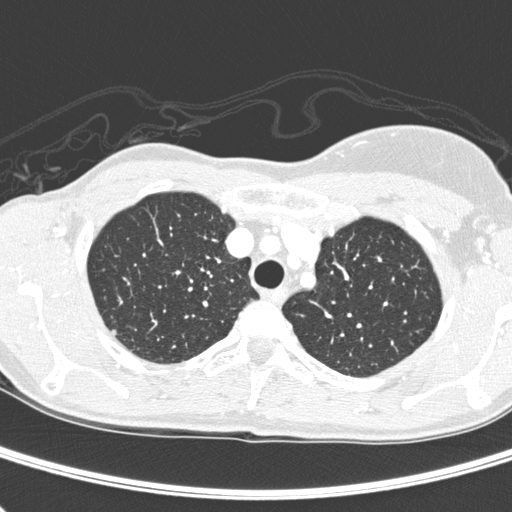
This is axial slice 228 of 280 (slice 1 is the lowest) of a chest CT; the image is 296 mm wide and the slice is 1.00 mm thick. Pulmonary nodule at left=109, top=329, right=117, bottom=336 (box = the union of the readers' outlines on this slice), outlined by all four readers; the four outlines give a longest diameter on this slice between 3.7 and 5.3 mm. The readers' ratings, as ranges where they differ, for the whole nodule: texture 5/5 (solid), all four readers agreeing; margin from 3/5 to 5/5 (circumscribed) across the four readers; sphericity from 3/5 (ovoid) to 5/5 (round) across the four readers; calcification absent from all four readers; internal structure soft tissue from all four readers; subtlety 3–5/5 (the readers disagree); malignancy likelihood from 2/5 to 3/5 across the four readers. Scale key (1–5): texture non-solid→solid, margin indistinct→circumscribed, sphericity linear→round, subtlety extremely subtle→obvious, malignancy likelihood highly unlikely→highly suspicious of cancer. Box edges are in pixels from the top-left corner of the image.
Scan settings: 120 kVp, D reconstruction kernel.